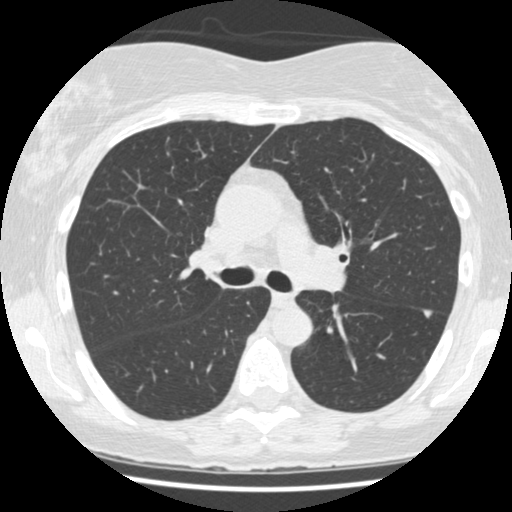
This is axial slice 290 of 477 (slice 1 is the lowest) of a chest CT; the image is 320 mm wide and the slice is 1.25 mm thick. Pulmonary nodule, outlined by three of the four readers. Box on this slice left=422, top=309, right=433, bottom=319, the union of the readers' outlines on this slice; median longest diameter on this slice 7.1 mm (readers' outlines 5.4–7.1 mm). Ratings, median across the readers with their spread, for the whole nodule: texture 5/5 (solid), all three readers agreeing; margin 5/5 (circumscribed) from all three readers; sphericity 4/5 at the median of three readers, spread 4/5 to 5/5 (round); calcification absent from all three readers; internal structure soft tissue, all three readers agreeing; subtlety 5/5 at the median of three readers, spread 3–5; median malignancy likelihood 2/5 (readers ranged 1–3). Scale key (1–5): texture non-solid→solid, margin indistinct→circumscribed, sphericity linear→round, subtlety extremely subtle→obvious, malignancy likelihood highly unlikely→highly suspicious of cancer. Box edges are in pixels from the top-left corner of the image.
Scan settings: 120 kVp, STANDARD reconstruction kernel.